Axial slice 111 of 290 of a chest CT (slice 1 is the lowest), reconstructed with the B kernel at 120 kVp; 2.00 mm slice thickness and 327 mm image width.
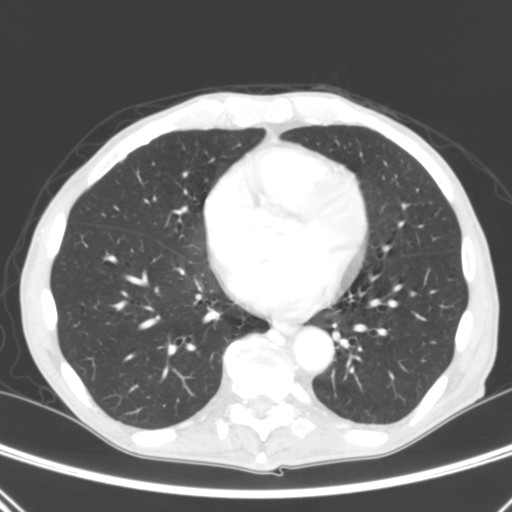
Pulmonary nodule at left=410, top=291, right=416, bottom=296 (box = that reader's outline on this slice), outlined by one of the four readers; longest diameter on this slice 4.6 mm. Ratings by that reader, for the whole nodule: texture 5/5 (solid); margin 5/5 (circumscribed); sphericity 5/5 (round); calcification absent; internal structure soft tissue; subtlety 5/5; malignancy likelihood 3/5. Scale key (1–5): texture non-solid→solid, margin indistinct→circumscribed, sphericity linear→round, subtlety extremely subtle→obvious, malignancy likelihood highly unlikely→highly suspicious of cancer. Box edges are in pixels from the top-left corner of the image.